Axial chest CT slice 80 of 246 (counted from the lowest slice); tube voltage 120 kVp, convolution kernel STANDARD; slices 1.25 mm thick, image width 440 mm.
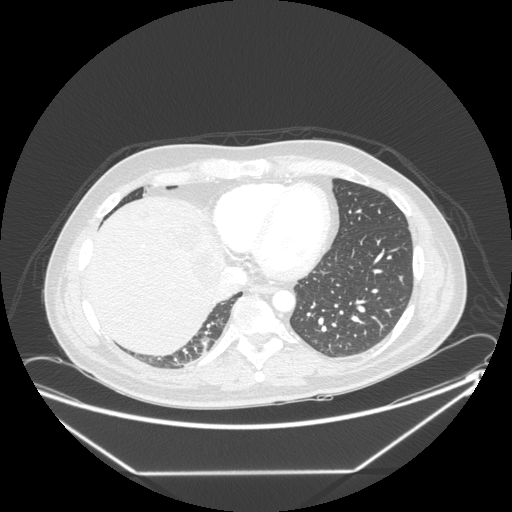
Pulmonary nodule at left=399, top=276, right=403, bottom=282 (box = that reader's outline on this slice), outlined by one of the four readers; longest diameter on this slice 5.8 mm. That reader's ratings, for the whole nodule: texture 5/5 (solid); margin 5/5 (circumscribed); sphericity 5/5 (round); calcification absent; internal structure soft tissue; subtlety 1/5; malignancy likelihood 2/5. Scale key (1–5): texture non-solid→solid, margin indistinct→circumscribed, sphericity linear→round, subtlety extremely subtle→obvious, malignancy likelihood highly unlikely→highly suspicious of cancer. Box edges are in pixels from the top-left corner of the image.